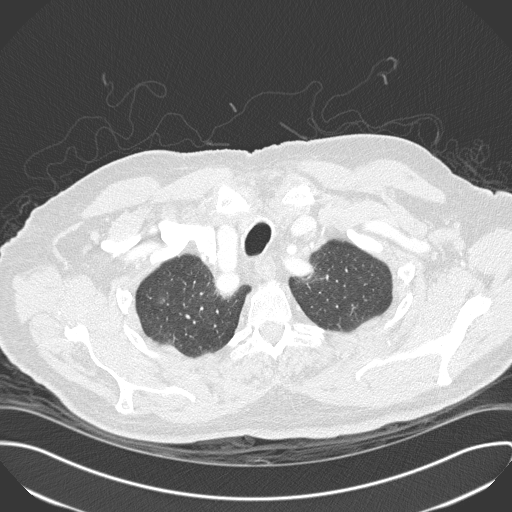
Axial slice 278 of 330 of a chest CT (slice 1 is the lowest), reconstructed with the B45f kernel at 120 kVp; 1.00 mm slice thickness and 390 mm image width.
Pulmonary nodule at left=158, top=292, right=169, bottom=304 (box = the union of the readers' outlines on this slice), outlined by all four readers, three of them on this slice; the three outlines give a longest diameter on this slice between 8.0 and 10.6 mm. Ratings across the readers, for the whole nodule: texture from 1/5 (non-solid) to 2/5 across the four readers; margin from 1/5 (indistinct) to 4/5 across the four readers; sphericity from 3/5 (ovoid) to 5/5 (round) across the four readers; calcification absent, all four readers agreeing; internal structure soft tissue from all four readers; subtlety from 1/5 to 4/5 across the four readers; malignancy likelihood from 2/5 to 4/5 across the four readers. Scale key (1–5): texture non-solid→solid, margin indistinct→circumscribed, sphericity linear→round, subtlety extremely subtle→obvious, malignancy likelihood highly unlikely→highly suspicious of cancer. Box edges are in pixels from the top-left corner of the image.